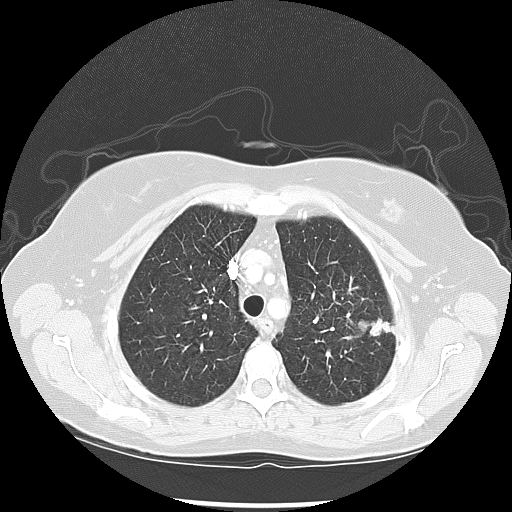
Axial chest CT slice 105 of 133 (counted from the lowest slice); 2.50 mm thick, image width 360 mm. Pulmonary nodule outlined by all four readers; box left=355, top=317, right=392, bottom=337 (the union of the readers' outlines on this slice); median longest diameter on this slice 25.8 mm (readers' outlines 24.9–26.3 mm). Median ratings and the readers' spread, for the whole nodule: texture 5/5 (solid), all four readers agreeing; median margin 3.5/5 (readers ranged 2/5 to 5/5 (circumscribed)); median sphericity 3/5 (ovoid) (readers ranged 3/5 (ovoid) to 5/5 (round)); calcification absent from all four readers; internal structure soft tissue from all four readers; subtlety 5/5 from all four readers; malignancy likelihood 4/5 at the median of four readers, spread 3–5. Scale key (1–5): texture non-solid→solid, margin indistinct→circumscribed, sphericity linear→round, subtlety extremely subtle→obvious, malignancy likelihood highly unlikely→highly suspicious of cancer. Box edges are in pixels from the top-left corner of the image.
Scan settings: 120 kVp, LUNG reconstruction kernel.